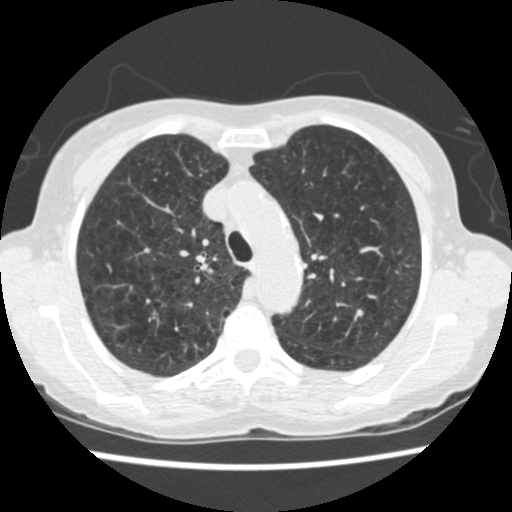
Chest CT, axial plane, 120 kVp, kernel STANDARD. Slice 399/541 from the bottom of the scan; thickness 1.25 mm; image width 300 mm.
Pulmonary nodule, outlined by two of the four readers. Box on this slice left=357, top=309, right=363, bottom=317, the union of the readers' outlines on this slice; longest diameter on this slice 4.7 mm on average over the two outlines (4.5–5.0 mm). The readers' prevailing ratings and who disagreed, for the whole nodule: texture 5/5 (solid) from both readers; margin 5/5 (circumscribed), both readers agreeing; sphericity split among the readers: 3/5 (ovoid) (one), 5/5 (round) (one); calcification split among the readers: absent (one), solid calcification (one); internal structure soft tissue, both readers agreeing; subtlety split among the readers: 2/5 (one), 5/5 (one); malignancy likelihood split among the readers: 1/5 (one), 3/5 (one). Scale key (1–5): texture non-solid→solid, margin indistinct→circumscribed, sphericity linear→round, subtlety extremely subtle→obvious, malignancy likelihood highly unlikely→highly suspicious of cancer. Box edges are in pixels from the top-left corner of the image.